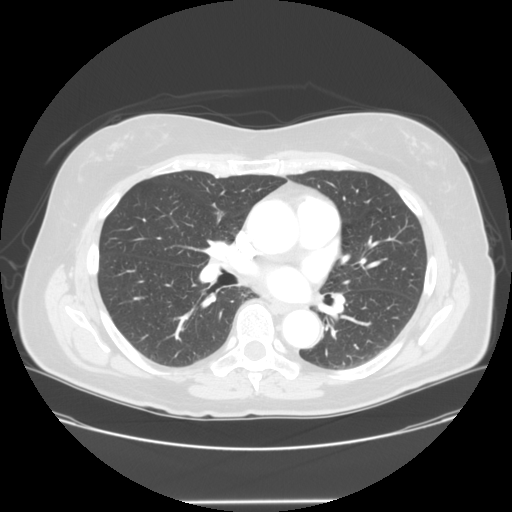
This is axial slice 77 of 138 (slice 1 is the lowest) of a chest CT; the image is 400 mm wide and the slice is 2.50 mm thick. None of the four readers outlined a nodule of 3 mm or more on this slice.
Tube voltage 120 kVp; convolution kernel STANDARD.